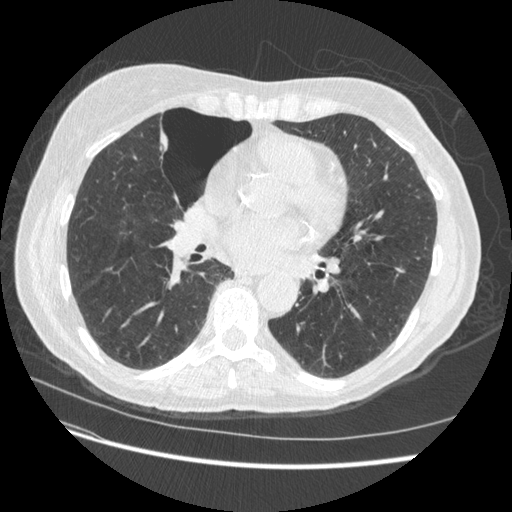
Chest CT, axial plane, 120 kVp, kernel STANDARD. Slice 236/509 from the bottom of the scan; thickness 1.25 mm; image width 360 mm.
Pulmonary nodule, outlined by three of the four readers. Box on this slice left=394, top=267, right=406, bottom=273, the union of the readers' outlines on this slice; longest diameter on this slice 7.7 mm on average over the three outlines (5.4–9.4 mm). Ratings, by the readers' most common answer with dissent counted, for the whole nodule: most readers (two of three) put texture at 5/5 (solid), others 4/5 (one); margin split among the readers: 3/5 (one), 4/5 (one), 5/5 (circumscribed) (one); sphericity split among the readers: 2/5 (one), 3/5 (ovoid) (one), 4/5 (one); calcification absent from all three readers; internal structure soft tissue, all three readers agreeing; subtlety 4/5, all three readers agreeing; malignancy likelihood split among the readers: 2/5 (one), 3/5 (one), 4/5 (one). Scale key (1–5): texture non-solid→solid, margin indistinct→circumscribed, sphericity linear→round, subtlety extremely subtle→obvious, malignancy likelihood highly unlikely→highly suspicious of cancer. Box edges are in pixels from the top-left corner of the image.